Chest CT, axial plane, 120 kVp, kernel B30f. Slice 400/423 from the bottom of the scan; thickness 0.75 mm; image width 266 mm.
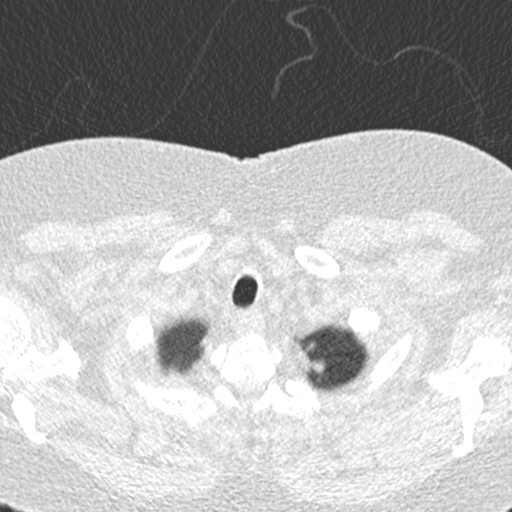
Pulmonary nodule outlined by one of the four readers; box left=311, top=358, right=325, bottom=373 (that reader's outline on this slice); longest diameter on this slice 9.1 mm. That reader's ratings, for the whole nodule: texture 5/5 (solid); margin 4/5; sphericity 4/5; calcification absent; internal structure soft tissue; subtlety 5/5; malignancy likelihood 3/5. Scale key (1–5): texture non-solid→solid, margin indistinct→circumscribed, sphericity linear→round, subtlety extremely subtle→obvious, malignancy likelihood highly unlikely→highly suspicious of cancer. Box edges are in pixels from the top-left corner of the image.